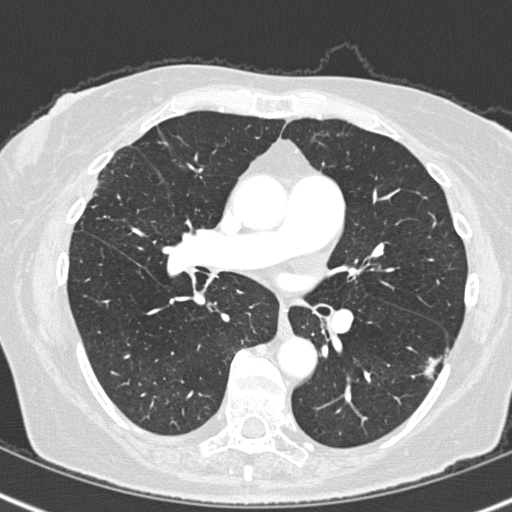
Slice 170/308 of a chest CT, counting up from the lowest; image width 300 mm, slice thickness 1.00 mm. Pulmonary nodule, outlined by all four readers. Box on this slice left=417, top=355, right=443, bottom=381, the union of the readers' outlines on this slice; longest diameter on this slice 16.8 mm on average over the four outlines (15.3–19.1 mm). The readers' prevailing ratings and who disagreed, for the whole nodule: most readers (three of four) put texture at 5/5 (solid), others 4/5 (one); margin 4/5 by three of four readers; the rest gave 3/5 (one); sphericity 3/5 (ovoid) by two of four readers; the rest gave 4/5 (one), 5/5 (round) (one); calcification absent from all four readers; internal structure soft tissue from all four readers; most readers (three of four) put subtlety at 5/5, others 4/5 (one); malignancy likelihood split among the readers: 4/5 (two), 5/5 (two). Scale key (1–5): texture non-solid→solid, margin indistinct→circumscribed, sphericity linear→round, subtlety extremely subtle→obvious, malignancy likelihood highly unlikely→highly suspicious of cancer. Box edges are in pixels from the top-left corner of the image.
Tube voltage 120 kVp; convolution kernel B45f.